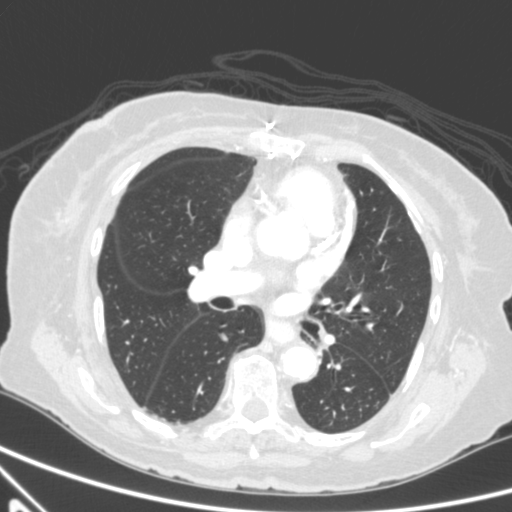
Axial chest CT slice 313 of 590 (counted from the lowest slice); tube voltage 120 kVp, convolution kernel B; slices 0.90 mm thick, image width 321 mm.
None of the four readers outlined a nodule of 3 mm or more on this slice.